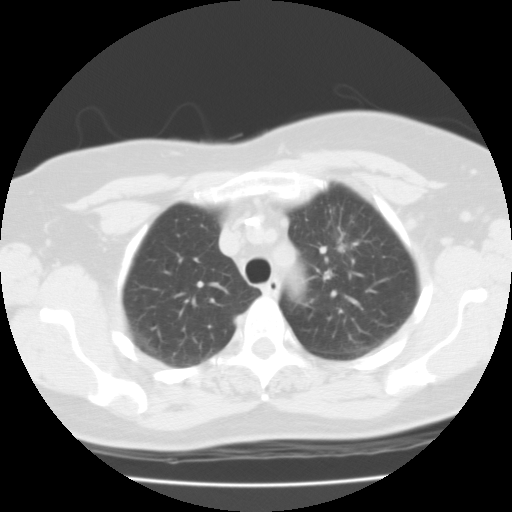
One axial slice (65 of 87, counting up from the lowest) of a chest CT acquired at 135 kVp with the FC01 kernel; the image is 333 mm wide and the slice is 3.00 mm thick.
Pulmonary nodule outlined by all four readers, three of them on this slice; box left=335, top=242, right=347, bottom=253 (the union of the readers' outlines on this slice); longest diameter on this slice 6.5–7.6 mm across the three outlines. The readers' ratings, as ranges where they differ, for the whole nodule: texture from 4/5 to 5/5 (solid) across the four readers; margin from 2/5 to 5/5 (circumscribed) across the four readers; sphericity from 3/5 (ovoid) to 4/5 across the four readers; calcification split among the readers: non-central calcification (two), absent (two); internal structure soft tissue from all four readers; subtlety 5/5 from all four readers; malignancy likelihood 3–5/5 (the readers disagree). Scale key (1–5): texture non-solid→solid, margin indistinct→circumscribed, sphericity linear→round, subtlety extremely subtle→obvious, malignancy likelihood highly unlikely→highly suspicious of cancer. Box edges are in pixels from the top-left corner of the image.